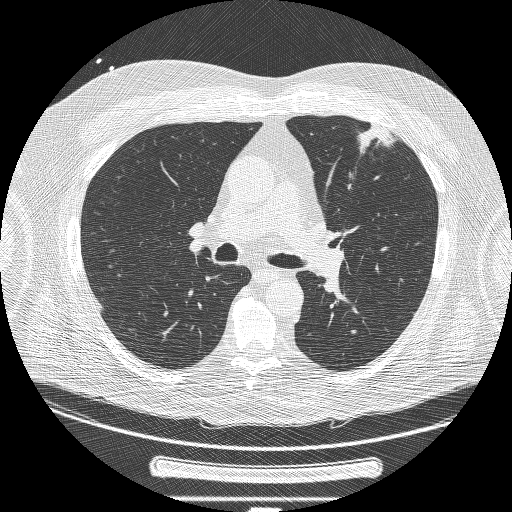
Axial slice 137 of 239 of a chest CT (slice 1 is the lowest), reconstructed with the BONE kernel at 120 kVp; 1.25 mm slice thickness and 407 mm image width.
Pulmonary nodule outlined by two of the four readers; box left=356, top=124, right=398, bottom=154 (the union of the readers' outlines on this slice); the two outlines give a longest diameter on this slice between 31.4 and 33.5 mm. The readers' ratings, as ranges where they differ, for the whole nodule: texture from 3/5 (part-solid) to 5/5 (solid) across the two readers; margin from 1/5 (indistinct) to 3/5 across the two readers; sphericity from 1/5 (linear) to 3/5 (ovoid) across the two readers; calcification absent, both readers agreeing; internal structure soft tissue, both readers agreeing; subtlety 5/5, both readers agreeing; malignancy likelihood 5/5 from both readers. Scale key (1–5): texture non-solid→solid, margin indistinct→circumscribed, sphericity linear→round, subtlety extremely subtle→obvious, malignancy likelihood highly unlikely→highly suspicious of cancer. Box edges are in pixels from the top-left corner of the image.